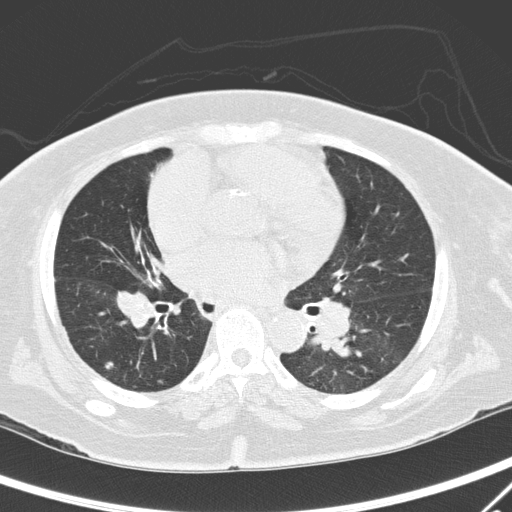
Slice 152/295 of a chest CT, counting up from the lowest; image width 349 mm, slice thickness 2.00 mm. Pulmonary nodule, outlined by one of the four readers. Box on this slice left=105, top=361, right=117, bottom=376, that reader's outline on this slice; longest diameter on this slice 10.4 mm. Ratings by that reader, for the whole nodule: texture 4/5; margin 1/5 (indistinct); sphericity 3/5 (ovoid); calcification absent; internal structure soft tissue; subtlety 5/5; malignancy likelihood 5/5. Scale key (1–5): texture non-solid→solid, margin indistinct→circumscribed, sphericity linear→round, subtlety extremely subtle→obvious, malignancy likelihood highly unlikely→highly suspicious of cancer. Box edges are in pixels from the top-left corner of the image.
Tube voltage 120 kVp; convolution kernel D.